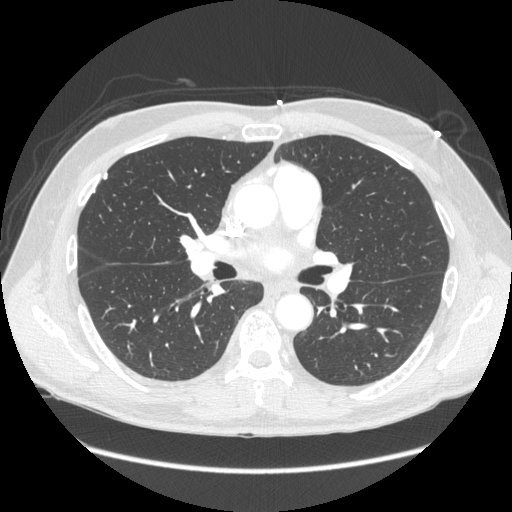
This is axial slice 137 of 261 (slice 1 is the lowest) of a chest CT; the image is 400 mm wide and the slice is 1.25 mm thick. Pulmonary nodule, outlined by one of the four readers. Box on this slice left=103, top=172, right=108, bottom=180, that reader's outline on this slice; longest diameter on this slice 6.7 mm. Ratings by that reader, for the whole nodule: texture 5/5 (solid); margin 5/5 (circumscribed); sphericity 2/5; calcification solid calcification; internal structure soft tissue; subtlety 3/5; malignancy likelihood 1/5. Scale key (1–5): texture non-solid→solid, margin indistinct→circumscribed, sphericity linear→round, subtlety extremely subtle→obvious, malignancy likelihood highly unlikely→highly suspicious of cancer. Box edges are in pixels from the top-left corner of the image.
Acquired at 120 kVp and reconstructed with the STANDARD kernel.